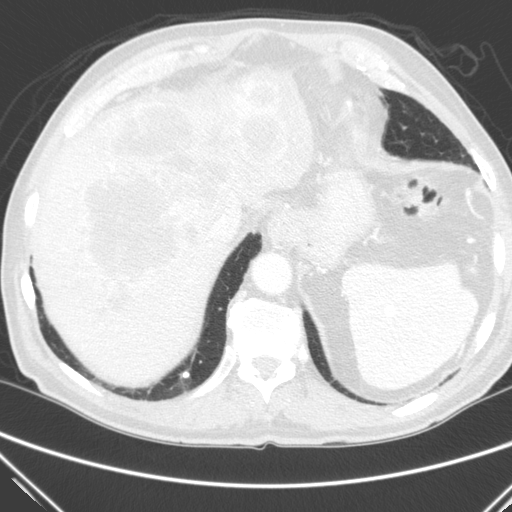
This is axial slice 42 of 290 (slice 1 is the lowest) of a chest CT; the image is 349 mm wide and the slice is 2.00 mm thick. Pulmonary nodule, outlined by three of the four readers. Box on this slice left=181, top=371, right=190, bottom=379, the union of the readers' outlines on this slice; longest diameter on this slice 6.0 mm on average over the three outlines (5.5–7.0 mm). Ratings, by the readers' most common answer with dissent counted, for the whole nodule: texture 5/5 (solid) from all three readers; margin 5/5 (circumscribed), all three readers agreeing; sphericity 5/5 (round) by two of three readers; the rest gave 4/5 (one); calcification absent by two of three readers, solid calcification (one); internal structure soft tissue, all three readers agreeing; subtlety 5/5, all three readers agreeing; malignancy likelihood 1/5 by two of three readers; the rest gave 3/5 (one). Scale key (1–5): texture non-solid→solid, margin indistinct→circumscribed, sphericity linear→round, subtlety extremely subtle→obvious, malignancy likelihood highly unlikely→highly suspicious of cancer. Box edges are in pixels from the top-left corner of the image.
Acquired at 120 kVp and reconstructed with the C kernel.